Chest CT, axial plane, 120 kVp, kernel STANDARD. Slice 145/381 from the bottom of the scan; thickness 1.25 mm; image width 320 mm.
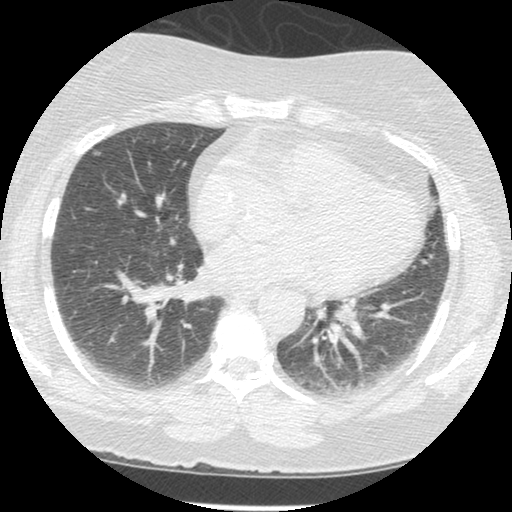
Pulmonary nodule at left=92, top=150, right=101, bottom=155 (box = the union of the readers' outlines on this slice), outlined by three of the four readers; longest diameter on this slice 4.4–5.8 mm across the three outlines. The readers' ratings, as ranges where they differ, for the whole nodule: texture from 1/5 (non-solid) to 5/5 (solid) across the three readers; margin from 3/5 to 5/5 (circumscribed) across the three readers; sphericity from 3/5 (ovoid) to 5/5 (round) across the three readers; calcification absent, all three readers agreeing; internal structure soft tissue from all three readers; subtlety 3–5/5 (the readers disagree); malignancy likelihood rated between 2 and 3 out of 5 by the three readers. Scale key (1–5): texture non-solid→solid, margin indistinct→circumscribed, sphericity linear→round, subtlety extremely subtle→obvious, malignancy likelihood highly unlikely→highly suspicious of cancer. Box edges are in pixels from the top-left corner of the image.